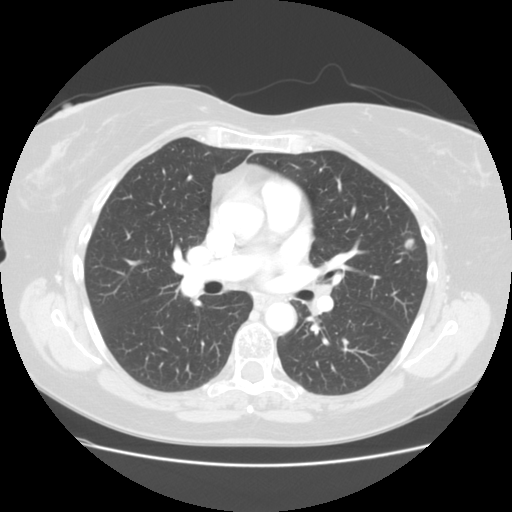
One axial slice (82 of 131, counting up from the lowest) of a chest CT acquired at 120 kVp with the STANDARD kernel; the image is 360 mm wide and the slice is 2.50 mm thick.
Pulmonary nodule at left=404, top=237, right=415, bottom=250 (box = the union of the readers' outlines on this slice), outlined by all four readers; the four outlines give a longest diameter on this slice between 8.6 and 9.8 mm. The readers' ratings, as ranges where they differ, for the whole nodule: texture 5/5 (solid), all four readers agreeing; margin from 4/5 to 5/5 (circumscribed) across the four readers; sphericity from 4/5 to 5/5 (round) across the four readers; calcification absent, all four readers agreeing; internal structure soft tissue from all four readers; subtlety 3–5/5 (the readers disagree); malignancy likelihood 2–4/5 (the readers disagree). Scale key (1–5): texture non-solid→solid, margin indistinct→circumscribed, sphericity linear→round, subtlety extremely subtle→obvious, malignancy likelihood highly unlikely→highly suspicious of cancer. Box edges are in pixels from the top-left corner of the image.